Axial chest CT slice 64 of 133 (counted from the lowest slice); tube voltage 120 kVp, convolution kernel STANDARD; slices 2.50 mm thick, image width 340 mm.
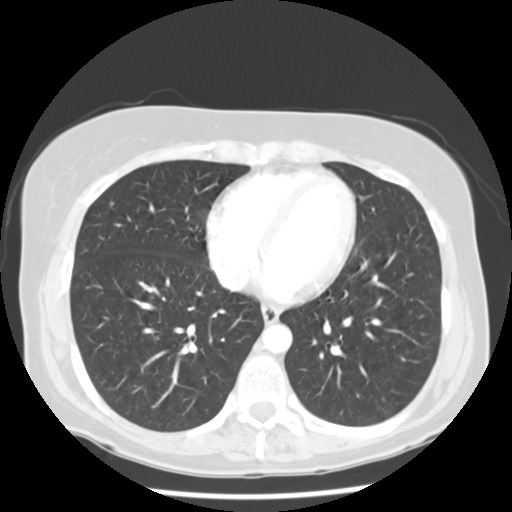
None of the four readers outlined a nodule of 3 mm or more on this slice.